Axial chest CT slice 67 of 115 (counted from the lowest slice); tube voltage 135 kVp, convolution kernel FC01; slices 3.00 mm thick, image width 373 mm.
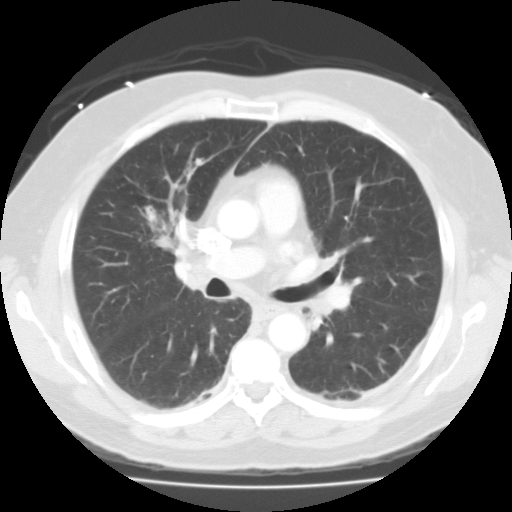
Pulmonary nodule outlined by one of the four readers; box left=195, top=158, right=203, bottom=166 (that reader's outline on this slice); longest diameter on this slice 7.7 mm. Ratings by that reader, for the whole nodule: texture 5/5 (solid); margin 4/5; sphericity 4/5; calcification absent; internal structure soft tissue; subtlety 5/5; malignancy likelihood 1/5. Scale key (1–5): texture non-solid→solid, margin indistinct→circumscribed, sphericity linear→round, subtlety extremely subtle→obvious, malignancy likelihood highly unlikely→highly suspicious of cancer. Box edges are in pixels from the top-left corner of the image.